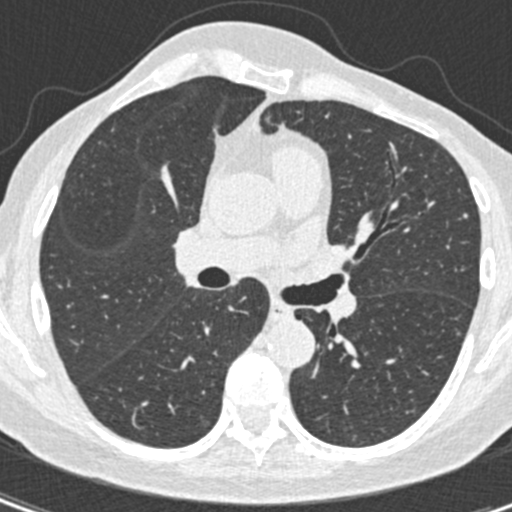
Chest CT, axial plane, 120 kVp, kernel B30f. Slice 239/408 from the bottom of the scan; thickness 0.75 mm; image width 272 mm.
Pulmonary nodule at left=463, top=214, right=468, bottom=218 (box = that reader's outline on this slice), outlined by one of the four readers; longest diameter on this slice 3.1 mm. That reader's ratings, for the whole nodule: texture 5/5 (solid); margin 5/5 (circumscribed); sphericity 5/5 (round); calcification absent; internal structure soft tissue; subtlety 5/5; malignancy likelihood 2/5. Scale key (1–5): texture non-solid→solid, margin indistinct→circumscribed, sphericity linear→round, subtlety extremely subtle→obvious, malignancy likelihood highly unlikely→highly suspicious of cancer. Box edges are in pixels from the top-left corner of the image.